Axial chest CT slice 109 of 129 (counted from the lowest slice); tube voltage 130 kVp, convolution kernel B30s; slices 5.00 mm thick, image width 302 mm.
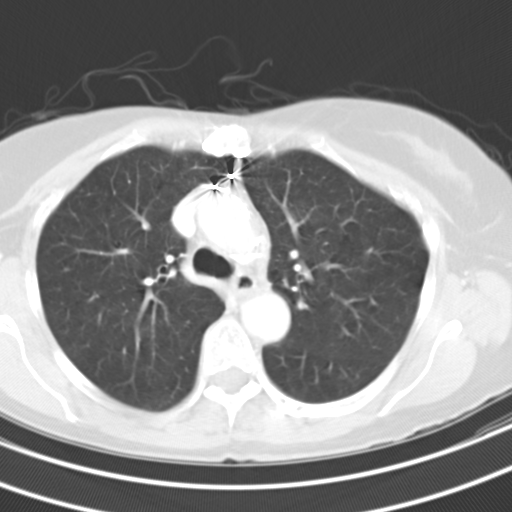
No nodule 3 mm or larger was outlined here by any reader.